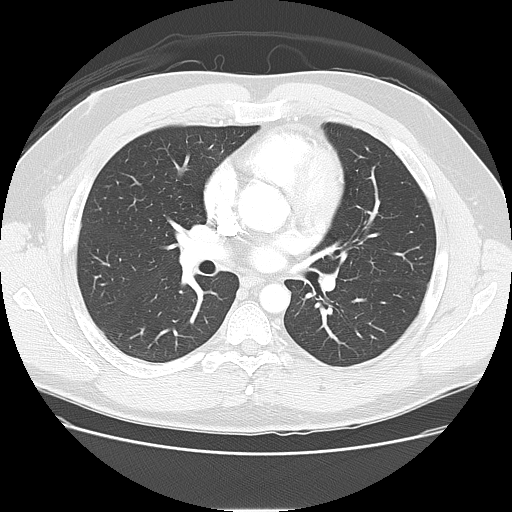
Axial slice 79 of 133 of a chest CT (slice 1 is the lowest), reconstructed with the LUNG kernel at 120 kVp; 2.50 mm slice thickness and 370 mm image width.
No nodule of 3 mm or larger was outlined by any of the four readers on this slice.